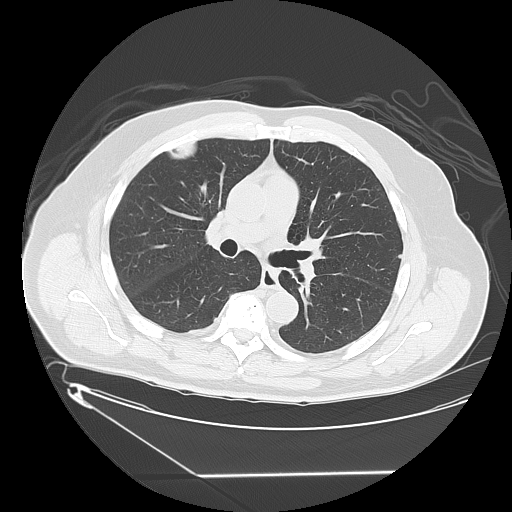
One axial slice (60 of 117, counting up from the lowest) of a chest CT acquired at 120 kVp with the LUNG kernel; the image is 460 mm wide and the slice is 2.50 mm thick.
Two pulmonary nodules are outlined on this slice; from the image's left to its right: (1) Pulmonary nodule, outlined by three of the four readers. Box on this slice left=165, top=142, right=197, bottom=159, the union of the readers' outlines on this slice; median longest diameter on this slice 26.1 mm (readers' outlines 25.0–30.4 mm). Median ratings and the readers' spread, for the whole nodule: texture 5/5 (solid), all three readers agreeing; margin 5/5 (circumscribed), all three readers agreeing; median sphericity 3/5 (ovoid) (readers ranged 3/5 (ovoid) to 5/5 (round)); calcification absent, all three readers agreeing; internal structure soft tissue from all three readers; median subtlety 5/5 (readers ranged 3–5); malignancy likelihood 2/5 at the median of three readers, spread 2–5. (2) Pulmonary nodule at left=398, top=255, right=401, bottom=259 (box = that reader's outline on this slice), outlined by one of the four readers; longest diameter on this slice 4.5 mm. Ratings by that reader, for the whole nodule: texture 5/5 (solid); margin 5/5 (circumscribed); sphericity 5/5 (round); calcification absent; internal structure soft tissue; subtlety 2/5; malignancy likelihood 2/5. Scale key (1–5): texture non-solid→solid, margin indistinct→circumscribed, sphericity linear→round, subtlety extremely subtle→obvious, malignancy likelihood highly unlikely→highly suspicious of cancer. Box edges are in pixels from the top-left corner of the image.